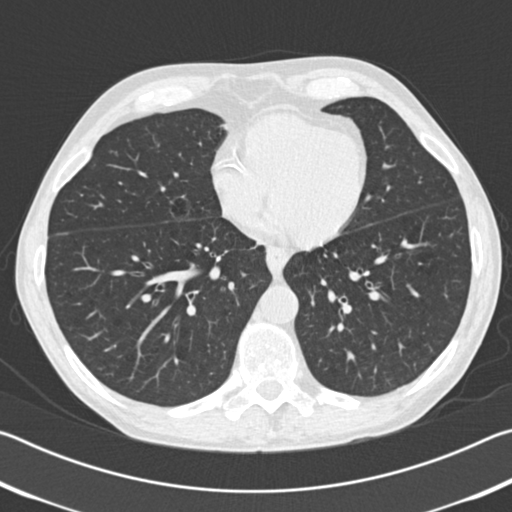
Slice 71/192 of a chest CT, counting up from the lowest; image width 340 mm, slice thickness 2.00 mm. Pulmonary nodule outlined by one of the four readers; box left=168, top=196, right=192, bottom=217 (that reader's outline on this slice); longest diameter on this slice 16.2 mm. Ratings by that reader, for the whole nodule: texture 1/5 (non-solid); margin 2/5; sphericity 4/5; calcification absent; internal structure soft tissue; subtlety 2/5; malignancy likelihood 2/5. Scale key (1–5): texture non-solid→solid, margin indistinct→circumscribed, sphericity linear→round, subtlety extremely subtle→obvious, malignancy likelihood highly unlikely→highly suspicious of cancer. Box edges are in pixels from the top-left corner of the image.
Scan settings: 120 kVp, B30f reconstruction kernel.